Chest CT, axial plane, 135 kVp, kernel FC01. Slice 56/108 from the bottom of the scan; thickness 3.00 mm; image width 289 mm.
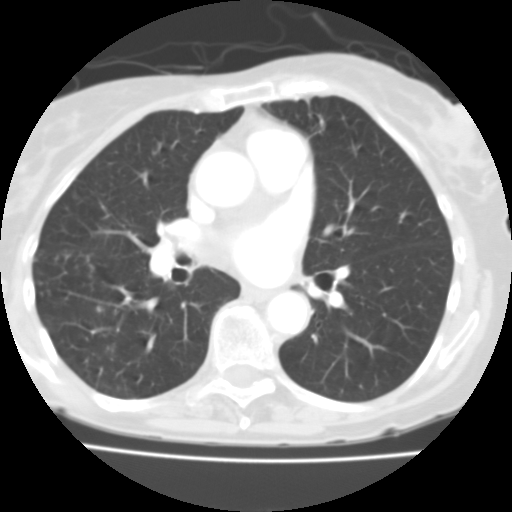
No nodule 3 mm or larger was outlined here by any reader.